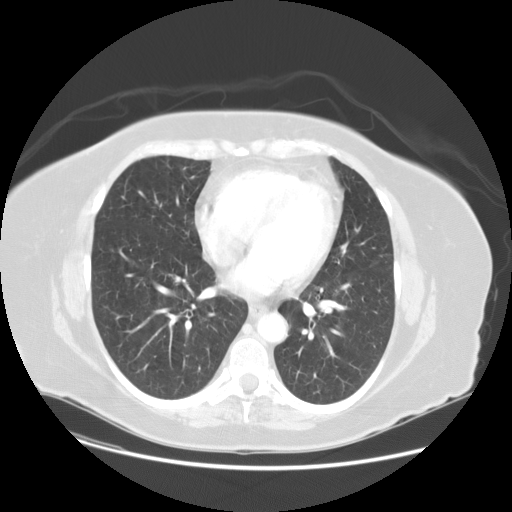
One axial slice (63 of 133, counting up from the lowest) of a chest CT acquired at 120 kVp with the STANDARD kernel; the image is 400 mm wide and the slice is 2.50 mm thick.
The readers outlined no nodule of 3 mm or more on this slice.